Chest CT, axial plane, 120 kVp, kernel STANDARD. Slice 439/541 from the bottom of the scan; thickness 1.25 mm; image width 400 mm.
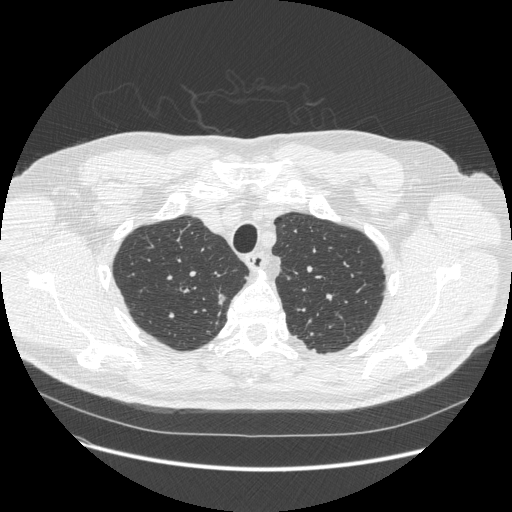
Pulmonary nodule, outlined by all four readers. Box on this slice left=216, top=293, right=226, bottom=305, the union of the readers' outlines on this slice; median longest diameter on this slice 9.0 mm (readers' outlines 8.2–9.7 mm). Ratings, median across the readers with their spread, for the whole nodule: texture 5/5 (solid) at the median of four readers, spread 4/5 to 5/5 (solid); margin 4/5 at the median of four readers, spread 2/5 to 4/5; sphericity 3.5/5 at the median of four readers, spread 3/5 (ovoid) to 4/5; calcification absent, all four readers agreeing; internal structure soft tissue from all four readers; subtlety 3.5/5 at the median of four readers, spread 2–5; malignancy likelihood 3/5 at the median of four readers, spread 2–5. Scale key (1–5): texture non-solid→solid, margin indistinct→circumscribed, sphericity linear→round, subtlety extremely subtle→obvious, malignancy likelihood highly unlikely→highly suspicious of cancer. Box edges are in pixels from the top-left corner of the image.